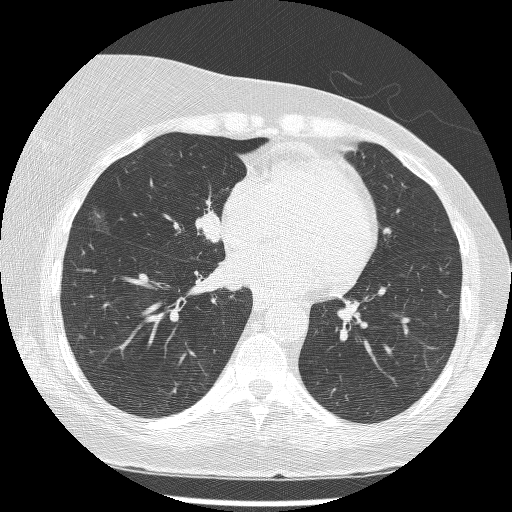
Axial chest CT slice 77 of 209 (counted from the lowest slice); tube voltage 120 kVp, convolution kernel BONE; slices 1.25 mm thick, image width 316 mm.
Two pulmonary nodules are outlined on this slice; from the image's left to its right: (1) Pulmonary nodule at left=82, top=202, right=111, bottom=235 (box = the union of the readers' outlines on this slice), outlined by three of the four readers; longest diameter on this slice 18.8–21.4 mm across the three outlines. The readers' ratings, as ranges where they differ, for the whole nodule: texture 1/5 (non-solid) from all three readers; margin 1/5 (indistinct) from all three readers; sphericity from 3/5 (ovoid) to 4/5 across the three readers; calcification absent, all three readers agreeing; internal structure soft tissue, all three readers agreeing; subtlety 1–3/5 (the readers disagree); malignancy likelihood rated between 3 and 5 out of 5 by the three readers. (2) Pulmonary nodule, outlined by three of the four readers. Box on this slice left=195, top=210, right=221, bottom=243, the union of the readers' outlines on this slice; median longest diameter on this slice 19.9 mm (readers' outlines 19.6–20.4 mm). Median ratings and the readers' spread, for the whole nodule: texture 5/5 (solid) from all three readers; margin 5/5 (circumscribed) at the median of three readers, spread 4/5 to 5/5 (circumscribed); median sphericity 4/5 (readers ranged 3/5 (ovoid) to 4/5); calcification absent from all three readers; internal structure soft tissue from all three readers; subtlety 5/5, all three readers agreeing; malignancy likelihood 5/5, all three readers agreeing. Scale key (1–5): texture non-solid→solid, margin indistinct→circumscribed, sphericity linear→round, subtlety extremely subtle→obvious, malignancy likelihood highly unlikely→highly suspicious of cancer. Box edges are in pixels from the top-left corner of the image.